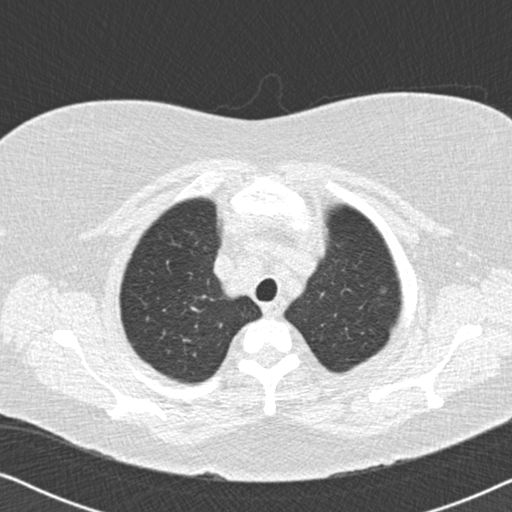
One axial slice (159 of 177, counting up from the lowest) of a chest CT acquired at 120 kVp with the B30f kernel; the image is 329 mm wide and the slice is 2.00 mm thick.
Pulmonary nodule outlined by one of the four readers; box left=381, top=287, right=386, bottom=293 (that reader's outline on this slice); longest diameter on this slice 4.5 mm. Ratings by that reader, for the whole nodule: texture 1/5 (non-solid); margin 2/5; sphericity 3/5 (ovoid); calcification absent; internal structure soft tissue; subtlety 2/5; malignancy likelihood 3/5. Scale key (1–5): texture non-solid→solid, margin indistinct→circumscribed, sphericity linear→round, subtlety extremely subtle→obvious, malignancy likelihood highly unlikely→highly suspicious of cancer. Box edges are in pixels from the top-left corner of the image.